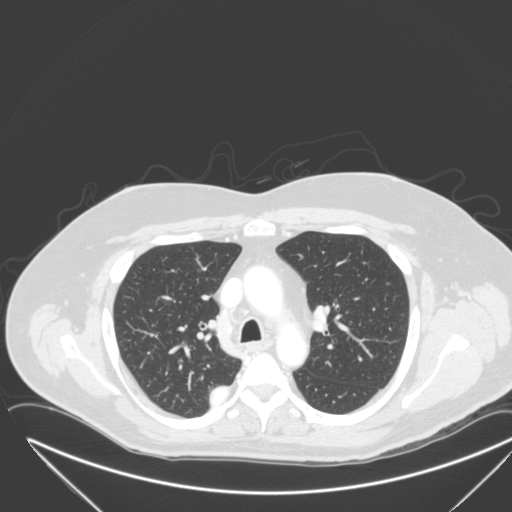
One axial slice (219 of 315, counting up from the lowest) of a chest CT acquired at 120 kVp with the B kernel; the image is 425 mm wide and the slice is 2.00 mm thick.
Pulmonary nodule, outlined by one of the four readers. Box on this slice left=210, top=386, right=229, bottom=408, that reader's outline on this slice; longest diameter on this slice 23.6 mm. Ratings by that reader, for the whole nodule: texture 5/5 (solid); margin 4/5; sphericity 2/5; calcification absent; internal structure soft tissue; subtlety 5/5; malignancy likelihood 4/5. Scale key (1–5): texture non-solid→solid, margin indistinct→circumscribed, sphericity linear→round, subtlety extremely subtle→obvious, malignancy likelihood highly unlikely→highly suspicious of cancer. Box edges are in pixels from the top-left corner of the image.